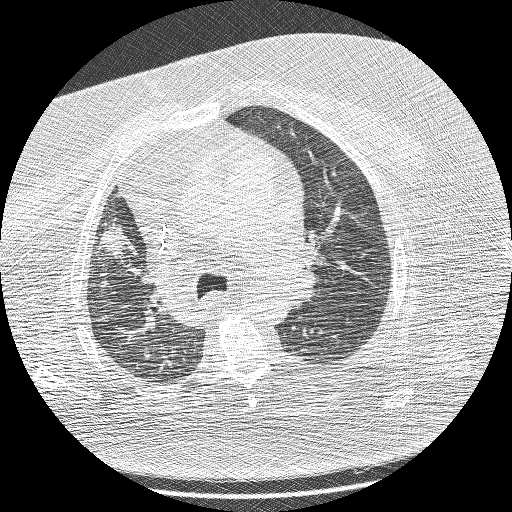
Axial chest CT slice 137 of 208 (counted from the lowest slice); 1.25 mm thick, image width 370 mm. Pulmonary nodule at left=97, top=219, right=132, bottom=260 (box = the union of the readers' outlines on this slice), outlined by all four readers; median longest diameter on this slice 24.0 mm (readers' outlines 21.4–29.9 mm). Ratings, median across the readers with their spread, for the whole nodule: texture 5/5 (solid), all four readers agreeing; margin 3/5 at the median of four readers, spread 1/5 (indistinct) to 3/5; sphericity 3/5 (ovoid) at the median of four readers, spread 3/5 (ovoid) to 4/5; calcification absent, all four readers agreeing; internal structure soft tissue, all four readers agreeing; subtlety 5/5, all four readers agreeing; malignancy likelihood 5/5, all four readers agreeing. Scale key (1–5): texture non-solid→solid, margin indistinct→circumscribed, sphericity linear→round, subtlety extremely subtle→obvious, malignancy likelihood highly unlikely→highly suspicious of cancer. Box edges are in pixels from the top-left corner of the image.
Acquired at 120 kVp and reconstructed with the BONE kernel.